One axial slice (334 of 481, counting up from the lowest) of a chest CT acquired at 120 kVp with the STANDARD kernel; the image is 360 mm wide and the slice is 1.25 mm thick.
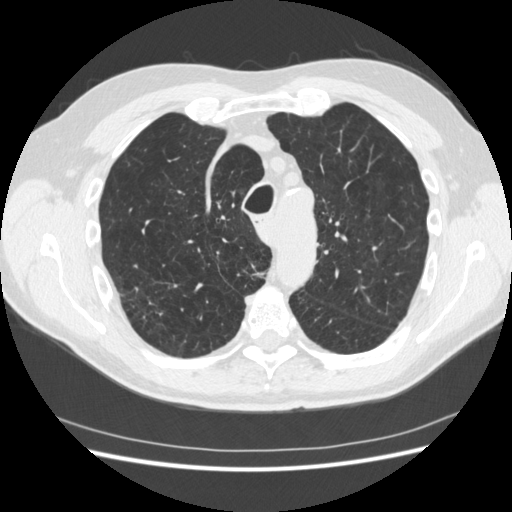
Pulmonary nodule outlined by three of the four readers; box left=251, top=271, right=266, bottom=279 (the union of the readers' outlines on this slice); median longest diameter on this slice 8.9 mm (readers' outlines 7.9–10.8 mm). Median ratings and the readers' spread, for the whole nodule: texture 5/5 (solid) from all three readers; median margin 4/5 (readers ranged 1/5 (indistinct) to 4/5); sphericity 3/5 (ovoid) at the median of three readers, spread 2/5 to 3/5 (ovoid); calcification absent, all three readers agreeing; internal structure soft tissue, all three readers agreeing; subtlety 5/5 at the median of three readers, spread 4–5; malignancy likelihood 5/5 at the median of three readers, spread 3–5. Scale key (1–5): texture non-solid→solid, margin indistinct→circumscribed, sphericity linear→round, subtlety extremely subtle→obvious, malignancy likelihood highly unlikely→highly suspicious of cancer. Box edges are in pixels from the top-left corner of the image.